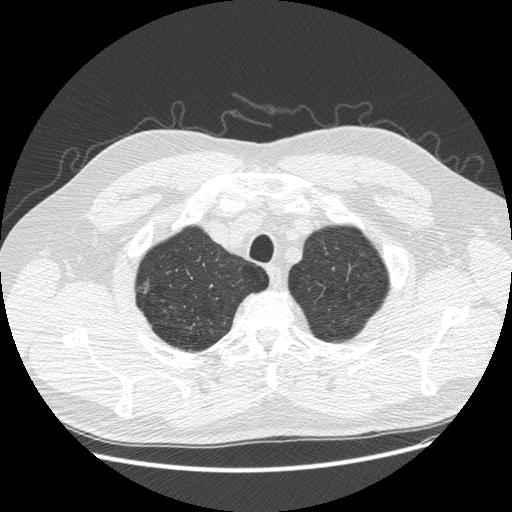
One axial slice (420 of 481, counting up from the lowest) of a chest CT acquired at 120 kVp with the STANDARD kernel; the image is 380 mm wide and the slice is 1.25 mm thick.
Pulmonary nodule, outlined by two of the four readers, one of them on this slice. Box on this slice left=138, top=281, right=148, bottom=292, the one reader's outline on this slice; longest diameter on this slice 10.5 mm. The readers' ratings, as ranges where they differ, for the whole nodule: texture 1/5 (non-solid), both readers agreeing; margin from 1/5 (indistinct) to 2/5 across the two readers; sphericity from 3/5 (ovoid) to 5/5 (round) across the two readers; calcification absent from both readers; internal structure soft tissue, both readers agreeing; subtlety 1–2/5 (the readers disagree); malignancy likelihood from 2/5 to 4/5 across the two readers. Scale key (1–5): texture non-solid→solid, margin indistinct→circumscribed, sphericity linear→round, subtlety extremely subtle→obvious, malignancy likelihood highly unlikely→highly suspicious of cancer. Box edges are in pixels from the top-left corner of the image.